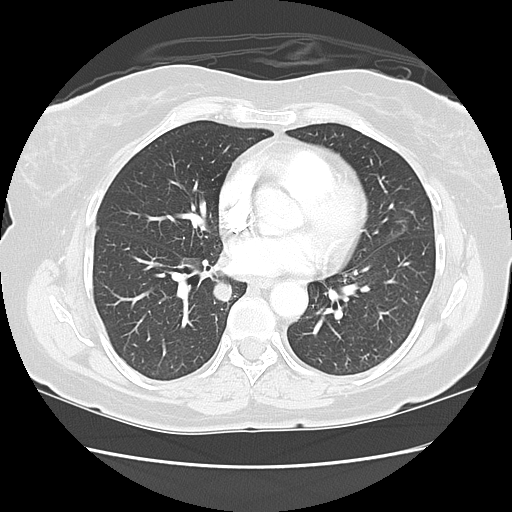
Chest CT, axial plane, 120 kVp, kernel LUNG. Slice 69/130 from the bottom of the scan; thickness 2.50 mm; image width 340 mm.
Pulmonary nodule outlined by all four readers; box left=212, top=281, right=232, bottom=302 (the union of the readers' outlines on this slice); longest diameter on this slice 14.2 mm on average over the four outlines (13.4–15.2 mm). The readers' prevailing ratings and who disagreed, for the whole nodule: texture 5/5 (solid), all four readers agreeing; margin 5/5 (circumscribed) by three of four readers; the rest gave 4/5 (one); sphericity split among the readers: 4/5 (two), 5/5 (round) (two); calcification absent from all four readers; internal structure soft tissue, all four readers agreeing; subtlety 5/5, all four readers agreeing; most readers (three of four) put malignancy likelihood at 5/5, others 2/5 (one). Scale key (1–5): texture non-solid→solid, margin indistinct→circumscribed, sphericity linear→round, subtlety extremely subtle→obvious, malignancy likelihood highly unlikely→highly suspicious of cancer. Box edges are in pixels from the top-left corner of the image.